One axial slice (77 of 177, counting up from the lowest) of a chest CT acquired at 120 kVp with the B30f kernel; the image is 329 mm wide and the slice is 2.00 mm thick.
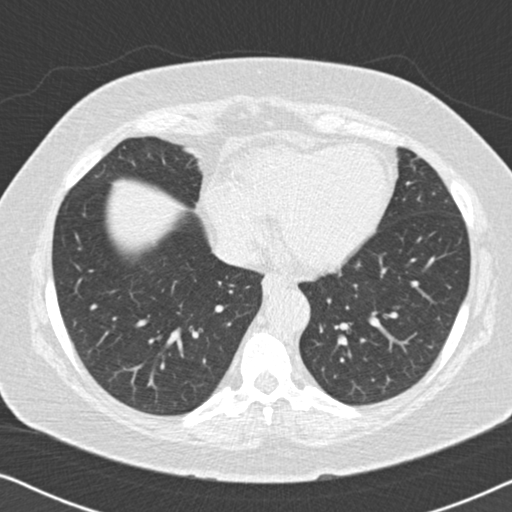
This slice carries no reader outline of a nodule 3 mm or larger.